Axial slice 59 of 139 of a chest CT (slice 1 is the lowest), reconstructed with the STANDARD kernel at 120 kVp; 2.50 mm slice thickness and 460 mm image width.
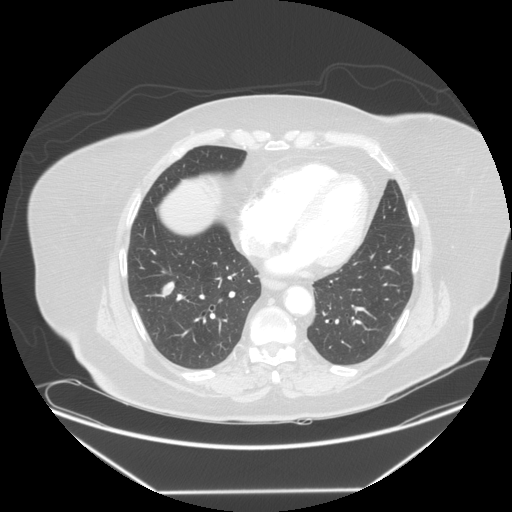
Pulmonary nodule, outlined by three of the four readers. Box on this slice left=162, top=281, right=175, bottom=298, the union of the readers' outlines on this slice; longest diameter on this slice 16.4 mm on average over the three outlines (15.0–17.3 mm). The readers' prevailing ratings and who disagreed, for the whole nodule: texture 5/5 (solid) from all three readers; most readers (two of three) put margin at 4/5, others 5/5 (circumscribed) (one); most readers (two of three) put sphericity at 3/5 (ovoid), others 2/5 (one); calcification absent from all three readers; internal structure soft tissue, all three readers agreeing; subtlety 5/5, all three readers agreeing; most readers (two of three) put malignancy likelihood at 4/5, others 3/5 (one). Scale key (1–5): texture non-solid→solid, margin indistinct→circumscribed, sphericity linear→round, subtlety extremely subtle→obvious, malignancy likelihood highly unlikely→highly suspicious of cancer. Box edges are in pixels from the top-left corner of the image.